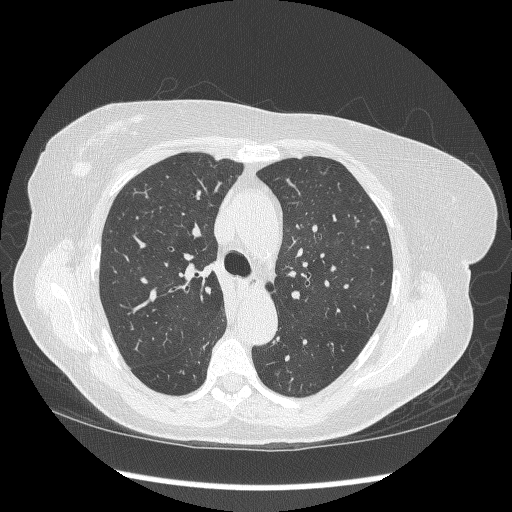
This is axial slice 200 of 268 (slice 1 is the lowest) of a chest CT; the image is 360 mm wide and the slice is 1.25 mm thick. No nodule of 3 mm or larger was outlined by any of the four readers on this slice.
Scan settings: 120 kVp, BONE reconstruction kernel.